Chest CT, axial plane, 120 kVp, kernel STANDARD. Slice 34/121 from the bottom of the scan; thickness 2.50 mm; image width 340 mm.
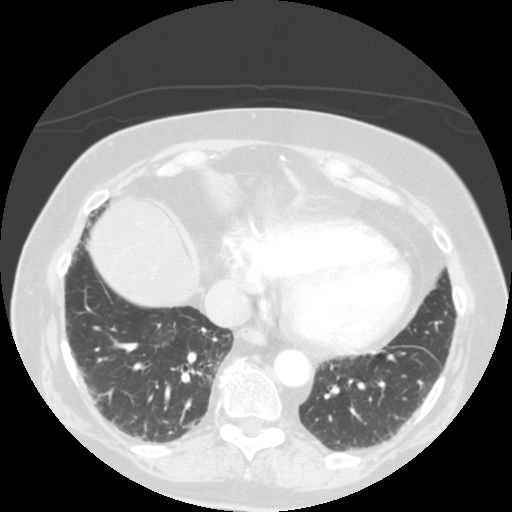
Pulmonary nodule at left=168, top=431, right=173, bottom=434 (box = that reader's outline on this slice), outlined by one of the four readers; longest diameter on this slice 3.6 mm. That reader's ratings, for the whole nodule: texture 5/5 (solid); margin 5/5 (circumscribed); sphericity 2/5; calcification solid calcification; internal structure soft tissue; subtlety 1/5; malignancy likelihood 1/5. Scale key (1–5): texture non-solid→solid, margin indistinct→circumscribed, sphericity linear→round, subtlety extremely subtle→obvious, malignancy likelihood highly unlikely→highly suspicious of cancer. Box edges are in pixels from the top-left corner of the image.